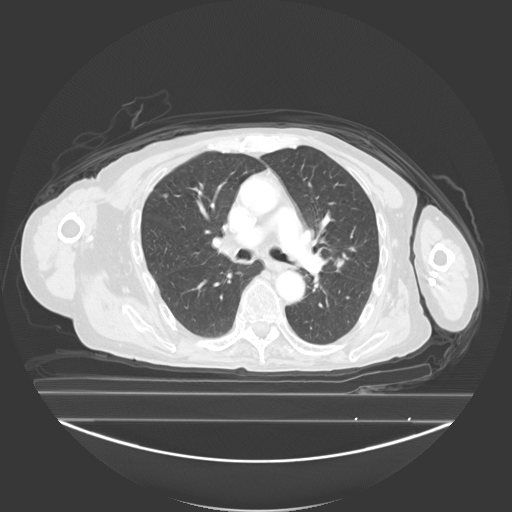
One axial slice (158 of 278, counting up from the lowest) of a chest CT acquired at 130 kVp with the B40s kernel; the image is 500 mm wide and the slice is 3.00 mm thick.
Two pulmonary nodules are outlined on this slice; from the image's left to its right: (1) Pulmonary nodule at left=162, top=194, right=168, bottom=198 (box = the union of the readers' outlines on this slice), outlined by two of the four readers; the two outlines give a longest diameter on this slice between 5.3 and 6.2 mm. The readers' ratings, as ranges where they differ, for the whole nodule: texture from 3/5 (part-solid) to 5/5 (solid) across the two readers; margin from 3/5 to 4/5 across the two readers; sphericity 4/5, both readers agreeing; calcification absent from both readers; internal structure soft tissue from both readers; subtlety rated between 3 and 4 out of 5 by the two readers; malignancy likelihood rated between 1 and 3 out of 5 by the two readers. (2) Pulmonary nodule, outlined by three of the four readers. Box on this slice left=334, top=257, right=345, bottom=271, the union of the readers' outlines on this slice; median longest diameter on this slice 10.9 mm (readers' outlines 8.7–12.7 mm). Median ratings and the readers' spread, for the whole nodule: median texture 5/5 (solid) (readers ranged 4/5 to 5/5 (solid)); margin 4/5 from all three readers; sphericity 5/5 (round) at the median of three readers, spread 4/5 to 5/5 (round); calcification absent from all three readers; internal structure soft tissue from all three readers; subtlety 4/5 at the median of three readers, spread 3–5; median malignancy likelihood 3/5 (readers ranged 2–4). Scale key (1–5): texture non-solid→solid, margin indistinct→circumscribed, sphericity linear→round, subtlety extremely subtle→obvious, malignancy likelihood highly unlikely→highly suspicious of cancer. Box edges are in pixels from the top-left corner of the image.